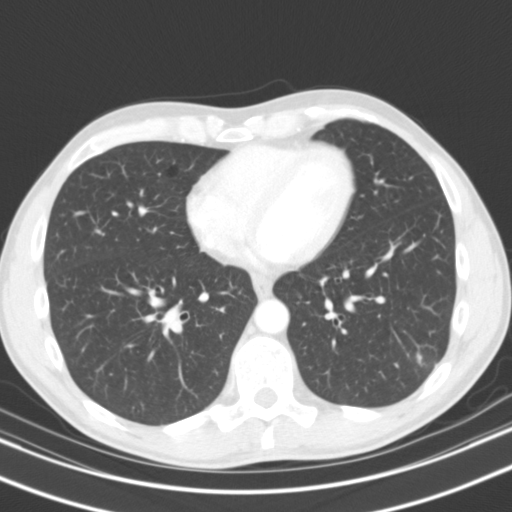
One axial slice (47 of 119, counting up from the lowest) of a chest CT acquired at 130 kVp with the B31s kernel; the image is 333 mm wide and the slice is 3.00 mm thick.
Pulmonary nodule at left=416, top=350, right=422, bottom=366 (box = the union of the readers' outlines on this slice), outlined by all four readers; median longest diameter on this slice 8.1 mm (readers' outlines 7.3–10.7 mm). Ratings, median across the readers with their spread, for the whole nodule: median texture 5/5 (solid) (readers ranged 4/5 to 5/5 (solid)); median margin 3.5/5 (readers ranged 3/5 to 5/5 (circumscribed)); median sphericity 3/5 (ovoid) (readers ranged 1/5 (linear) to 5/5 (round)); calcification absent from all four readers; internal structure soft tissue from all four readers; median subtlety 3.5/5 (readers ranged 3–4); malignancy likelihood 2.5/5 at the median of four readers, spread 2–3. Scale key (1–5): texture non-solid→solid, margin indistinct→circumscribed, sphericity linear→round, subtlety extremely subtle→obvious, malignancy likelihood highly unlikely→highly suspicious of cancer. Box edges are in pixels from the top-left corner of the image.